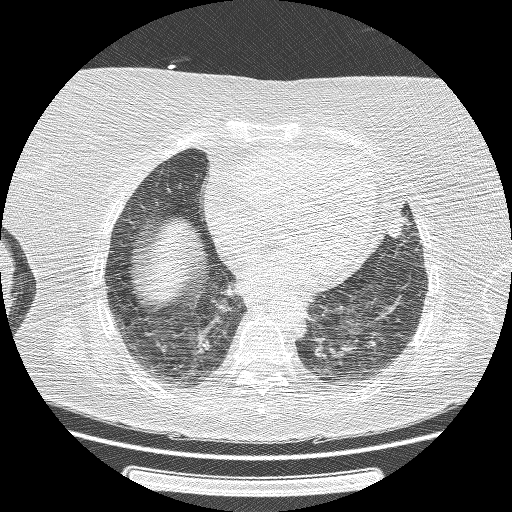
Axial chest CT slice 50 of 162 (counted from the lowest slice); 1.25 mm thick, image width 360 mm. Pulmonary nodule, outlined by two of the four readers. Box on this slice left=386, top=216, right=408, bottom=239, the union of the readers' outlines on this slice; longest diameter on this slice 17.6–18.0 mm across the two outlines. Ratings across the readers, for the whole nodule: texture 5/5 (solid), both readers agreeing; margin from 3/5 to 4/5 across the two readers; sphericity from 3/5 (ovoid) to 4/5 across the two readers; calcification absent from both readers; internal structure soft tissue, both readers agreeing; subtlety from 4/5 to 5/5 across the two readers; malignancy likelihood 3/5, both readers agreeing. Scale key (1–5): texture non-solid→solid, margin indistinct→circumscribed, sphericity linear→round, subtlety extremely subtle→obvious, malignancy likelihood highly unlikely→highly suspicious of cancer. Box edges are in pixels from the top-left corner of the image.
Scan settings: 120 kVp, BONE reconstruction kernel.